Chest CT, axial plane, 120 kVp, kernel B30f. Slice 109/193 from the bottom of the scan; thickness 2.00 mm; image width 280 mm.
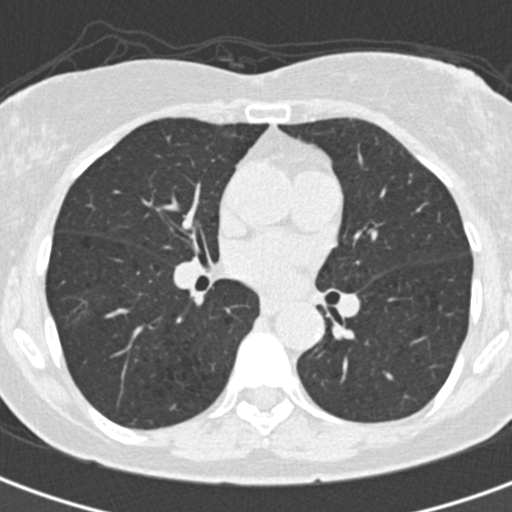
The readers outlined no nodule of 3 mm or more on this slice.